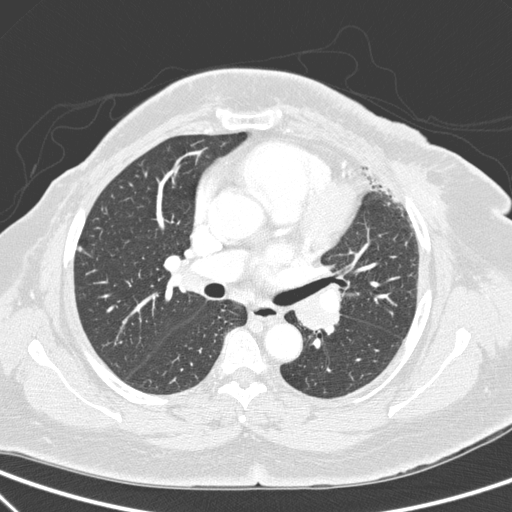
Axial slice 170 of 272 of a chest CT (slice 1 is the lowest), reconstructed with the D kernel at 140 kVp; 1.00 mm slice thickness and 346 mm image width.
Pulmonary nodule, outlined by one of the four readers. Box on this slice left=77, top=247, right=83, bottom=251, that reader's outline on this slice; longest diameter on this slice 4.5 mm. Ratings by that reader, for the whole nodule: texture 5/5 (solid); margin 5/5 (circumscribed); sphericity 5/5 (round); calcification absent; internal structure soft tissue; subtlety 4/5; malignancy likelihood 3/5. Scale key (1–5): texture non-solid→solid, margin indistinct→circumscribed, sphericity linear→round, subtlety extremely subtle→obvious, malignancy likelihood highly unlikely→highly suspicious of cancer. Box edges are in pixels from the top-left corner of the image.